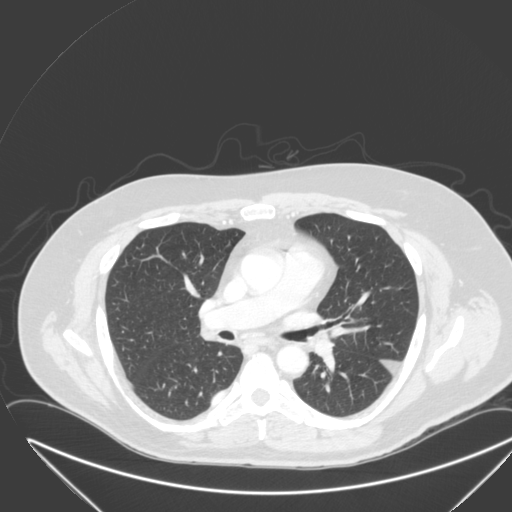
This is axial slice 184 of 315 (slice 1 is the lowest) of a chest CT; the image is 425 mm wide and the slice is 2.00 mm thick. Pulmonary nodule at left=212, top=390, right=226, bottom=405 (box = that reader's outline on this slice), outlined by one of the four readers; longest diameter on this slice 17.0 mm. Ratings by that reader, for the whole nodule: texture 5/5 (solid); margin 4/5; sphericity 2/5; calcification absent; internal structure soft tissue; subtlety 5/5; malignancy likelihood 4/5. Scale key (1–5): texture non-solid→solid, margin indistinct→circumscribed, sphericity linear→round, subtlety extremely subtle→obvious, malignancy likelihood highly unlikely→highly suspicious of cancer. Box edges are in pixels from the top-left corner of the image.
Scan settings: 120 kVp, B reconstruction kernel.